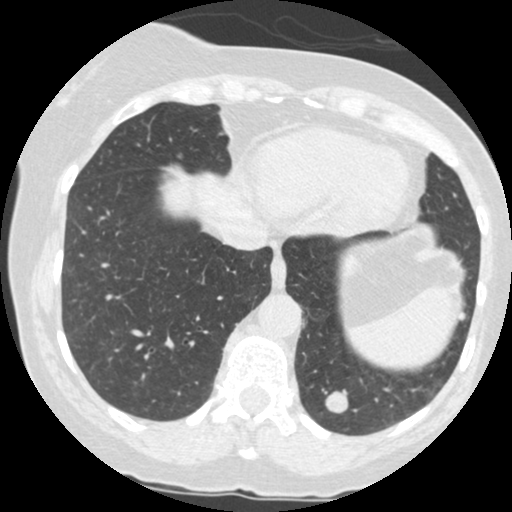
This is axial slice 120 of 484 (slice 1 is the lowest) of a chest CT; the image is 300 mm wide and the slice is 1.25 mm thick. Two pulmonary nodules are outlined on this slice; from the image's left to its right: (1) Pulmonary nodule outlined by all four readers; box left=323, top=390, right=349, bottom=414 (the union of the readers' outlines on this slice); median longest diameter on this slice 15.0 mm (readers' outlines 12.4–15.9 mm). Median ratings and the readers' spread, for the whole nodule: texture 5/5 (solid), all four readers agreeing; margin 5/5 (circumscribed) from all four readers; median sphericity 4/5 (readers ranged 3/5 (ovoid) to 5/5 (round)); calcification absent from all four readers; internal structure soft tissue from all four readers; subtlety 5/5 from all four readers; median malignancy likelihood 4/5 (readers ranged 2–5). (2) Pulmonary nodule, outlined by all four readers. Box on this slice left=457, top=312, right=466, bottom=323, the union of the readers' outlines on this slice; median longest diameter on this slice 5.9 mm (readers' outlines 5.5–6.9 mm). Median ratings and the readers' spread, for the whole nodule: median texture 5/5 (solid) (readers ranged 4/5 to 5/5 (solid)); margin 4.5/5 at the median of four readers, spread 4/5 to 5/5 (circumscribed); median sphericity 4/5 (readers ranged 3/5 (ovoid) to 5/5 (round)); calcification absent from all four readers; internal structure soft tissue from all four readers; median subtlety 3.5/5 (readers ranged 2–4); median malignancy likelihood 2.5/5 (readers ranged 1–3). Scale key (1–5): texture non-solid→solid, margin indistinct→circumscribed, sphericity linear→round, subtlety extremely subtle→obvious, malignancy likelihood highly unlikely→highly suspicious of cancer. Box edges are in pixels from the top-left corner of the image.
Scan settings: 120 kVp, STANDARD reconstruction kernel.